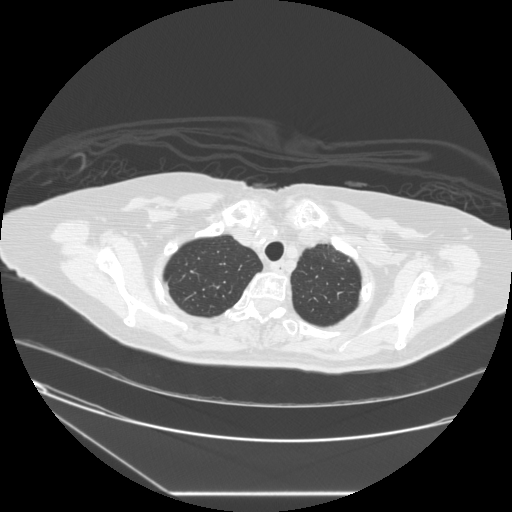
This is axial slice 214 of 241 (slice 1 is the lowest) of a chest CT; the image is 396 mm wide and the slice is 1.25 mm thick. Pulmonary nodule at left=347, top=259, right=350, bottom=263 (box = the union of the readers' outlines on this slice), outlined by three of the four readers; longest diameter on this slice 3.1 mm on average over the three outlines (2.2–3.9 mm). The readers' prevailing ratings and who disagreed, for the whole nodule: texture 5/5 (solid) from all three readers; margin 5/5 (circumscribed), all three readers agreeing; sphericity 3/5 (ovoid) by two of three readers; the rest gave 5/5 (round) (one); calcification solid calcification by two of three readers, central calcification (one); internal structure soft tissue from all three readers; subtlety 5/5 by two of three readers; the rest gave 4/5 (one); malignancy likelihood 1/5 from all three readers. Scale key (1–5): texture non-solid→solid, margin indistinct→circumscribed, sphericity linear→round, subtlety extremely subtle→obvious, malignancy likelihood highly unlikely→highly suspicious of cancer. Box edges are in pixels from the top-left corner of the image.
Tube voltage 120 kVp; convolution kernel STANDARD.